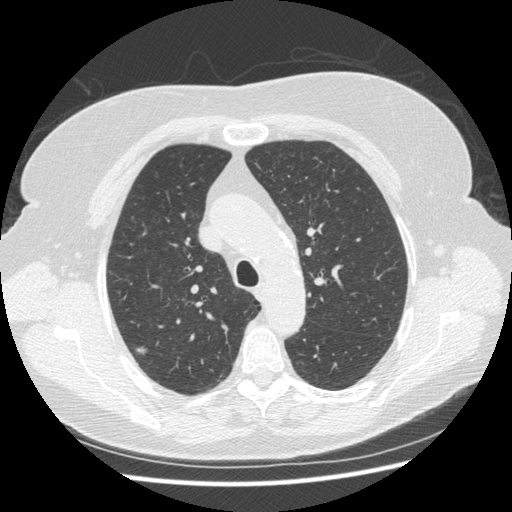
Axial chest CT slice 306 of 413 (counted from the lowest slice); tube voltage 120 kVp, convolution kernel STANDARD; slices 1.25 mm thick, image width 360 mm.
Pulmonary nodule at left=136, top=347, right=147, bottom=356 (box = the union of the readers' outlines on this slice), outlined by three of the four readers; median longest diameter on this slice 8.0 mm (readers' outlines 8.0–8.2 mm). Median ratings and the readers' spread, for the whole nodule: median texture 3/5 (part-solid) (readers ranged 2/5 to 5/5 (solid)); median margin 2/5 (readers ranged 1/5 (indistinct) to 4/5); median sphericity 4/5 (readers ranged 3/5 (ovoid) to 4/5); calcification absent from all three readers; internal structure soft tissue from all three readers; subtlety 4/5 at the median of three readers, spread 4–5; malignancy likelihood 4/5 from all three readers. Scale key (1–5): texture non-solid→solid, margin indistinct→circumscribed, sphericity linear→round, subtlety extremely subtle→obvious, malignancy likelihood highly unlikely→highly suspicious of cancer. Box edges are in pixels from the top-left corner of the image.